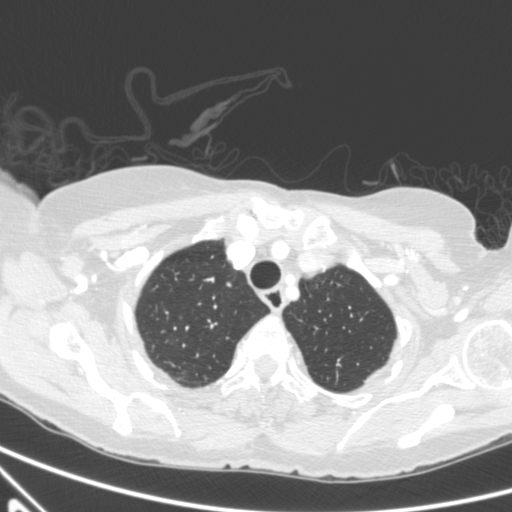
Axial chest CT slice 519 of 590 (counted from the lowest slice); 0.90 mm thick, image width 321 mm. Pulmonary nodule outlined by three of the four readers, one of them on this slice; box left=180, top=370, right=187, bottom=374 (the one reader's outline on this slice); longest diameter on this slice 4.6 mm. Ratings, median across the readers with their spread, for the whole nodule: texture 4/5 at the median of three readers, spread 4/5 to 5/5 (solid); median margin 4/5 (readers ranged 3/5 to 5/5 (circumscribed)); sphericity 4/5 at the median of three readers, spread 3/5 (ovoid) to 5/5 (round); calcification absent from all three readers; internal structure soft tissue, all three readers agreeing; subtlety 3/5, all three readers agreeing; malignancy likelihood 3/5 at the median of three readers, spread 2–3. Scale key (1–5): texture non-solid→solid, margin indistinct→circumscribed, sphericity linear→round, subtlety extremely subtle→obvious, malignancy likelihood highly unlikely→highly suspicious of cancer. Box edges are in pixels from the top-left corner of the image.
Tube voltage 120 kVp; convolution kernel B.